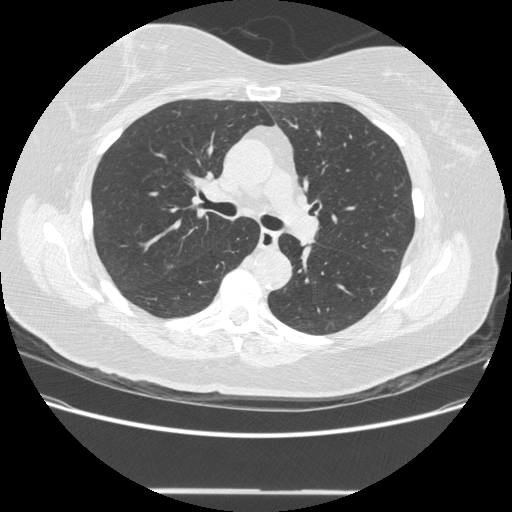
Axial slice 290 of 481 of a chest CT (slice 1 is the lowest), reconstructed with the STANDARD kernel at 120 kVp; 1.25 mm slice thickness and 380 mm image width.
Pulmonary nodule at left=165, top=264, right=173, bottom=269 (box = the union of the readers' outlines on this slice), outlined by three of the four readers, two of them on this slice; longest diameter on this slice 5.3 mm on average over the two outlines (4.7–6.0 mm). The readers' prevailing ratings and who disagreed, for the whole nodule: texture 4/5 from all three readers; most readers (two of three) put margin at 4/5, others 3/5 (one); most readers (two of three) put sphericity at 3/5 (ovoid), others 4/5 (one); calcification absent from all three readers; internal structure soft tissue, all three readers agreeing; most readers (two of three) put subtlety at 4/5, others 5/5 (one); malignancy likelihood 5/5 by two of three readers; the rest gave 4/5 (one). Scale key (1–5): texture non-solid→solid, margin indistinct→circumscribed, sphericity linear→round, subtlety extremely subtle→obvious, malignancy likelihood highly unlikely→highly suspicious of cancer. Box edges are in pixels from the top-left corner of the image.